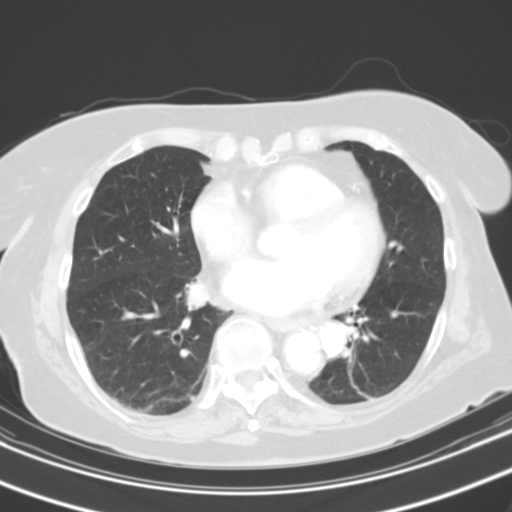
Chest CT, axial plane, 130 kVp, kernel B31s. Slice 48/109 from the bottom of the scan; thickness 3.00 mm; image width 322 mm.
Pulmonary nodule outlined by all four readers; box left=186, top=282, right=209, bottom=311 (the union of the readers' outlines on this slice); longest diameter on this slice 18.5 mm on average over the four outlines (17.2–19.2 mm). Ratings, by the readers' most common answer with dissent counted, for the whole nodule: texture 5/5 (solid) from all four readers; margin 4/5 by two of four readers; the rest gave 2/5 (one), 5/5 (circumscribed) (one); most readers (three of four) put sphericity at 5/5 (round), others 4/5 (one); calcification absent, all four readers agreeing; internal structure soft tissue from all four readers; most readers (three of four) put subtlety at 5/5, others 3/5 (one); malignancy likelihood 5/5 by two of four readers; the rest gave 3/5 (one), 4/5 (one). Scale key (1–5): texture non-solid→solid, margin indistinct→circumscribed, sphericity linear→round, subtlety extremely subtle→obvious, malignancy likelihood highly unlikely→highly suspicious of cancer. Box edges are in pixels from the top-left corner of the image.